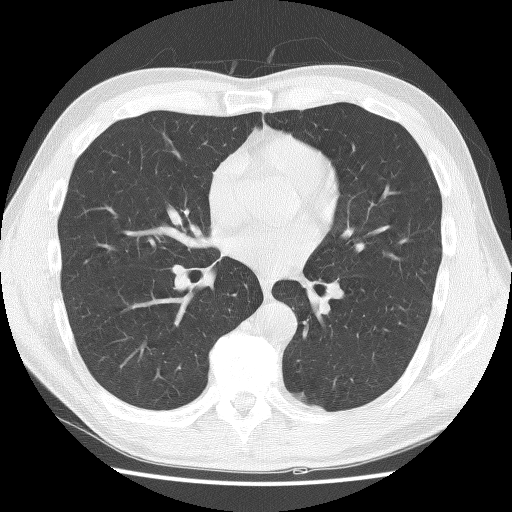
One axial slice (65 of 132, counting up from the lowest) of a chest CT acquired at 140 kVp with the BONE kernel; the image is 336 mm wide and the slice is 2.50 mm thick.
Pulmonary nodule at left=291, top=393, right=305, bottom=404 (box = that reader's outline on this slice), outlined by one of the four readers; longest diameter on this slice 11.3 mm. That reader's ratings, for the whole nodule: texture 4/5; margin 4/5; sphericity 2/5; calcification absent; internal structure soft tissue; subtlety 4/5; malignancy likelihood 2/5. Scale key (1–5): texture non-solid→solid, margin indistinct→circumscribed, sphericity linear→round, subtlety extremely subtle→obvious, malignancy likelihood highly unlikely→highly suspicious of cancer. Box edges are in pixels from the top-left corner of the image.